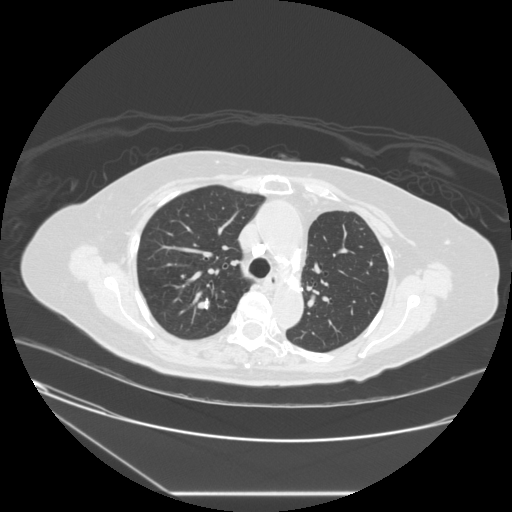
Axial chest CT slice 180 of 241 (counted from the lowest slice); tube voltage 120 kVp, convolution kernel STANDARD; slices 1.25 mm thick, image width 396 mm.
Pulmonary nodule at left=197, top=298, right=209, bottom=310 (box = the union of the readers' outlines on this slice), outlined three times (the source holds two more outlines, not used); median longest diameter on this slice 11.0 mm (readers' outlines 9.4–11.5 mm). Ratings, median across the readers with their spread, for the whole nodule: texture 5/5 (solid) at the median of three readers, spread 4/5 to 5/5 (solid); median margin 4/5 (readers ranged 4/5 to 5/5 (circumscribed)); median sphericity 3/5 (ovoid) (readers ranged 3/5 (ovoid) to 4/5); calcification: non-central calcification (two), absent (one); internal structure soft tissue, all three readers agreeing; subtlety 5/5, all three readers agreeing; median malignancy likelihood 3/5 (readers ranged 2–3). Scale key (1–5): texture non-solid→solid, margin indistinct→circumscribed, sphericity linear→round, subtlety extremely subtle→obvious, malignancy likelihood highly unlikely→highly suspicious of cancer. Box edges are in pixels from the top-left corner of the image.